One axial slice (420 of 583, counting up from the lowest) of a chest CT acquired at 120 kVp with the STANDARD kernel; the image is 360 mm wide and the slice is 1.25 mm thick.
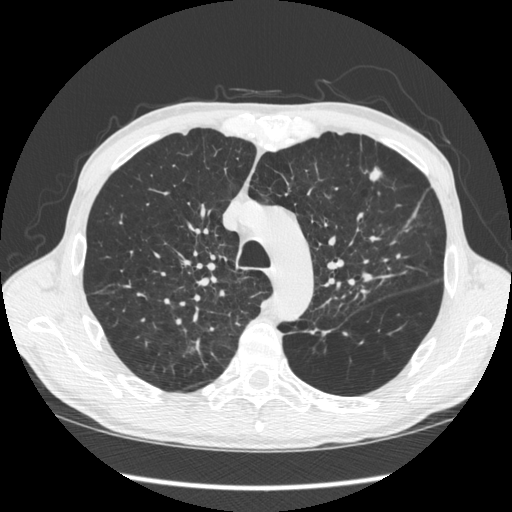
Pulmonary nodule at left=368, top=166, right=383, bottom=183 (box = the union of the readers' outlines on this slice), outlined by all four readers; median longest diameter on this slice 11.3 mm (readers' outlines 9.8–12.3 mm). Median ratings and the readers' spread, for the whole nodule: texture 5/5 (solid) from all four readers; median margin 4.5/5 (readers ranged 3/5 to 5/5 (circumscribed)); sphericity 3/5 (ovoid) at the median of four readers, spread 2/5 to 5/5 (round); calcification absent, all four readers agreeing; internal structure soft tissue, all four readers agreeing; subtlety 4.5/5 at the median of four readers, spread 3–5; median malignancy likelihood 4.5/5 (readers ranged 2–5). Scale key (1–5): texture non-solid→solid, margin indistinct→circumscribed, sphericity linear→round, subtlety extremely subtle→obvious, malignancy likelihood highly unlikely→highly suspicious of cancer. Box edges are in pixels from the top-left corner of the image.